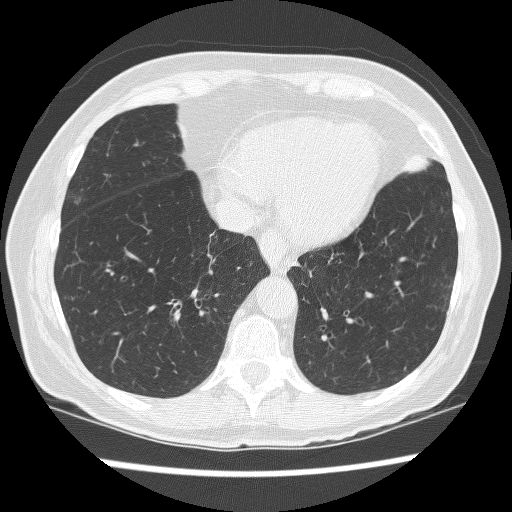
Chest CT, axial plane, 120 kVp, kernel BONE. Slice 80/241 from the bottom of the scan; thickness 1.25 mm; image width 312 mm.
Pulmonary nodule, outlined by two of the four readers, one of them on this slice. Box on this slice left=441, top=308, right=445, bottom=312, the one reader's outline on this slice; longest diameter on this slice 3.0 mm. The readers' ratings, as ranges where they differ, for the whole nodule: texture from 3/5 (part-solid) to 4/5 across the two readers; margin from 2/5 to 5/5 (circumscribed) across the two readers; sphericity 3/5 (ovoid), both readers agreeing; calcification absent from both readers; internal structure soft tissue, both readers agreeing; subtlety from 2/5 to 3/5 across the two readers; malignancy likelihood rated between 2 and 3 out of 5 by the two readers. Scale key (1–5): texture non-solid→solid, margin indistinct→circumscribed, sphericity linear→round, subtlety extremely subtle→obvious, malignancy likelihood highly unlikely→highly suspicious of cancer. Box edges are in pixels from the top-left corner of the image.